Axial slice 44 of 104 of a chest CT (slice 1 is the lowest), reconstructed with the FC01 kernel at 135 kVp; 3.00 mm slice thickness and 379 mm image width.
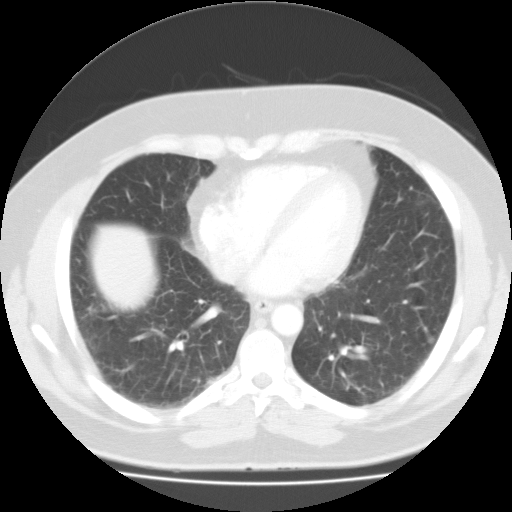
Pulmonary nodule, outlined by all four readers. Box on this slice left=427, top=336, right=436, bottom=345, the union of the readers' outlines on this slice; the four outlines give a longest diameter on this slice between 4.0 and 7.6 mm. Ratings across the readers, for the whole nodule: texture 5/5 (solid), all four readers agreeing; margin from 4/5 to 5/5 (circumscribed) across the four readers; sphericity 5/5 (round) from all four readers; calcification absent from all four readers; internal structure soft tissue from all four readers; subtlety rated between 4 and 5 out of 5 by the four readers; malignancy likelihood from 2/5 to 4/5 across the four readers. Scale key (1–5): texture non-solid→solid, margin indistinct→circumscribed, sphericity linear→round, subtlety extremely subtle→obvious, malignancy likelihood highly unlikely→highly suspicious of cancer. Box edges are in pixels from the top-left corner of the image.